Axial chest CT slice 295 of 426 (counted from the lowest slice); tube voltage 120 kVp, convolution kernel STANDARD; slices 1.25 mm thick, image width 280 mm.
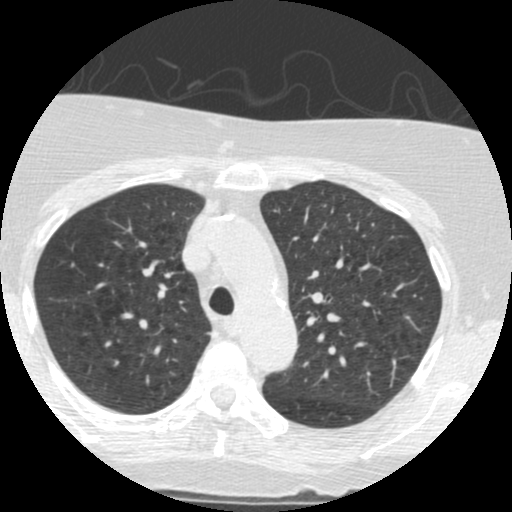
No nodule 3 mm or larger was outlined here by any reader.